Axial chest CT slice 52 of 113 (counted from the lowest slice); tube voltage 120 kVp, convolution kernel STANDARD; slices 2.50 mm thick, image width 360 mm.
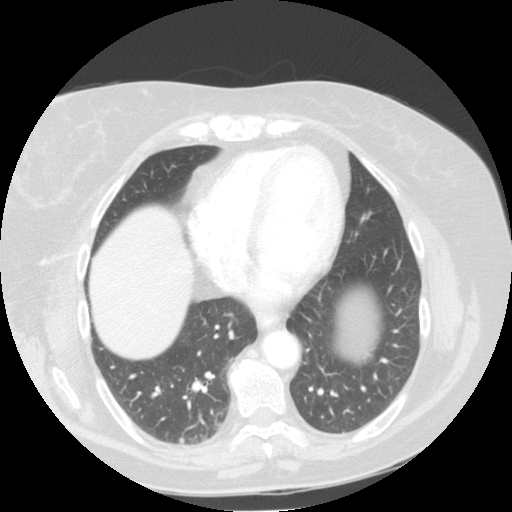
Pulmonary nodule at left=179, top=438, right=184, bottom=444 (box = that reader's outline on this slice), outlined by one of the four readers; longest diameter on this slice 4.7 mm. That reader's ratings, for the whole nodule: texture 5/5 (solid); margin 5/5 (circumscribed); sphericity 5/5 (round); calcification absent; internal structure soft tissue; subtlety 2/5; malignancy likelihood 2/5. Scale key (1–5): texture non-solid→solid, margin indistinct→circumscribed, sphericity linear→round, subtlety extremely subtle→obvious, malignancy likelihood highly unlikely→highly suspicious of cancer. Box edges are in pixels from the top-left corner of the image.